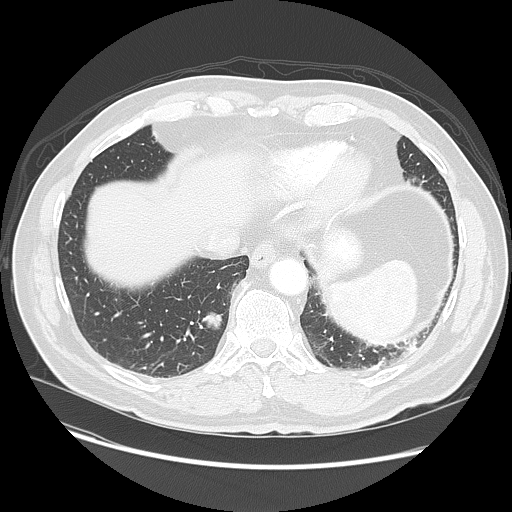
This is axial slice 33 of 135 (slice 1 is the lowest) of a chest CT; the image is 400 mm wide and the slice is 2.50 mm thick. Pulmonary nodule outlined by all four readers; box left=202, top=311, right=223, bottom=330 (the union of the readers' outlines on this slice); median longest diameter on this slice 15.7 mm (readers' outlines 14.7–17.6 mm). Ratings, median across the readers with their spread, for the whole nodule: texture 5/5 (solid) from all four readers; margin 4.5/5 at the median of four readers, spread 4/5 to 5/5 (circumscribed); median sphericity 3.5/5 (readers ranged 3/5 (ovoid) to 4/5); calcification absent from all four readers; internal structure soft tissue from all four readers; median subtlety 5/5 (readers ranged 4–5); median malignancy likelihood 4/5 (readers ranged 2–5). Scale key (1–5): texture non-solid→solid, margin indistinct→circumscribed, sphericity linear→round, subtlety extremely subtle→obvious, malignancy likelihood highly unlikely→highly suspicious of cancer. Box edges are in pixels from the top-left corner of the image.
Acquired at 120 kVp and reconstructed with the LUNG kernel.